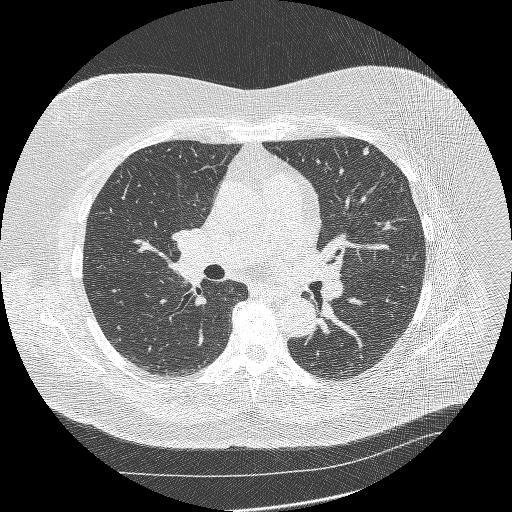
One axial slice (135 of 231, counting up from the lowest) of a chest CT acquired at 120 kVp with the BONE kernel; the image is 360 mm wide and the slice is 1.25 mm thick.
Pulmonary nodule at left=362, top=145, right=370, bottom=156 (box = the union of the readers' outlines on this slice), outlined by all four readers; median longest diameter on this slice 7.7 mm (readers' outlines 7.6–8.6 mm). Ratings, median across the readers with their spread, for the whole nodule: texture 5/5 (solid) at the median of four readers, spread 3/5 (part-solid) to 5/5 (solid); median margin 3/5 (readers ranged 3/5 to 5/5 (circumscribed)); median sphericity 3.5/5 (readers ranged 2/5 to 4/5); calcification absent from all four readers; internal structure soft tissue from all four readers; median subtlety 3/5 (readers ranged 2–5); median malignancy likelihood 3/5 (readers ranged 3–4). Scale key (1–5): texture non-solid→solid, margin indistinct→circumscribed, sphericity linear→round, subtlety extremely subtle→obvious, malignancy likelihood highly unlikely→highly suspicious of cancer. Box edges are in pixels from the top-left corner of the image.